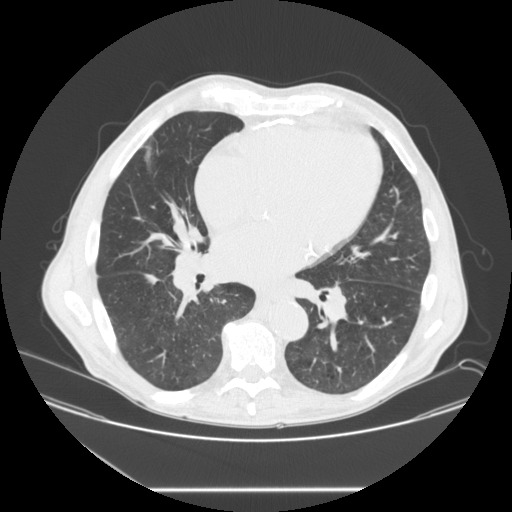
Axial chest CT slice 112 of 245 (counted from the lowest slice); tube voltage 120 kVp, convolution kernel STANDARD; slices 1.25 mm thick, image width 427 mm.
Pulmonary nodule, outlined by three of the four readers. Box on this slice left=145, top=274, right=160, bottom=285, the union of the readers' outlines on this slice; median longest diameter on this slice 10.8 mm (readers' outlines 10.4–13.8 mm). Ratings, median across the readers with their spread, for the whole nodule: texture 5/5 (solid), all three readers agreeing; median margin 5/5 (circumscribed) (readers ranged 4/5 to 5/5 (circumscribed)); sphericity 3/5 (ovoid), all three readers agreeing; calcification absent, all three readers agreeing; internal structure soft tissue, all three readers agreeing; median subtlety 4/5 (readers ranged 4–5); median malignancy likelihood 3/5 (readers ranged 2–3). Scale key (1–5): texture non-solid→solid, margin indistinct→circumscribed, sphericity linear→round, subtlety extremely subtle→obvious, malignancy likelihood highly unlikely→highly suspicious of cancer. Box edges are in pixels from the top-left corner of the image.